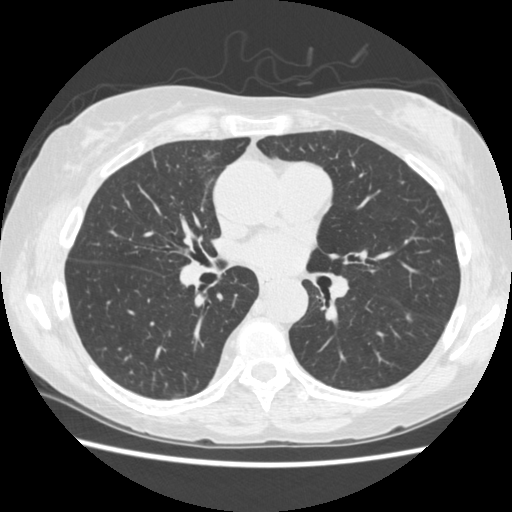
Slice 250/477 of a chest CT, counting up from the lowest; image width 340 mm, slice thickness 1.25 mm. Pulmonary nodule, outlined by two of the four readers. Box on this slice left=406, top=313, right=412, bottom=322, the union of the readers' outlines on this slice; longest diameter on this slice 5.9 mm on average over the two outlines (5.1–6.8 mm). Ratings, by the readers' most common answer with dissent counted, for the whole nodule: texture 5/5 (solid) from both readers; margin split among the readers: 3/5 (one), 5/5 (circumscribed) (one); sphericity split among the readers: 2/5 (one), 3/5 (ovoid) (one); calcification absent from both readers; internal structure soft tissue, both readers agreeing; subtlety split among the readers: 1/5 (one), 3/5 (one); malignancy likelihood 2/5, both readers agreeing. Scale key (1–5): texture non-solid→solid, margin indistinct→circumscribed, sphericity linear→round, subtlety extremely subtle→obvious, malignancy likelihood highly unlikely→highly suspicious of cancer. Box edges are in pixels from the top-left corner of the image.
Scan settings: 120 kVp, STANDARD reconstruction kernel.